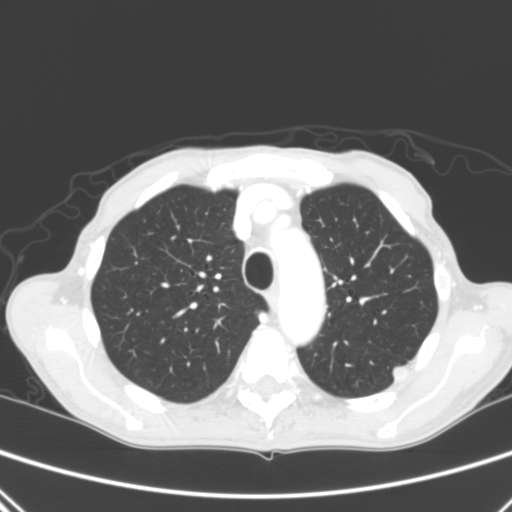
One axial slice (217 of 290, counting up from the lowest) of a chest CT acquired at 120 kVp with the B kernel; the image is 327 mm wide and the slice is 2.00 mm thick.
Pulmonary nodule, outlined by all four readers. Box on this slice left=391, top=366, right=409, bottom=382, the union of the readers' outlines on this slice; longest diameter on this slice 11.0–12.8 mm across the four outlines. The readers' ratings, as ranges where they differ, for the whole nodule: texture from 4/5 to 5/5 (solid) across the four readers; margin from 4/5 to 5/5 (circumscribed) across the four readers; sphericity from 3/5 (ovoid) to 5/5 (round) across the four readers; calcification: absent (three), laminated calcification (one); internal structure soft tissue from all four readers; subtlety rated between 4 and 5 out of 5 by the four readers; malignancy likelihood from 2/5 to 5/5 across the four readers. Scale key (1–5): texture non-solid→solid, margin indistinct→circumscribed, sphericity linear→round, subtlety extremely subtle→obvious, malignancy likelihood highly unlikely→highly suspicious of cancer. Box edges are in pixels from the top-left corner of the image.